Axial chest CT slice 223 of 483 (counted from the lowest slice); tube voltage 120 kVp, convolution kernel B30f; slices 0.75 mm thick, image width 334 mm.
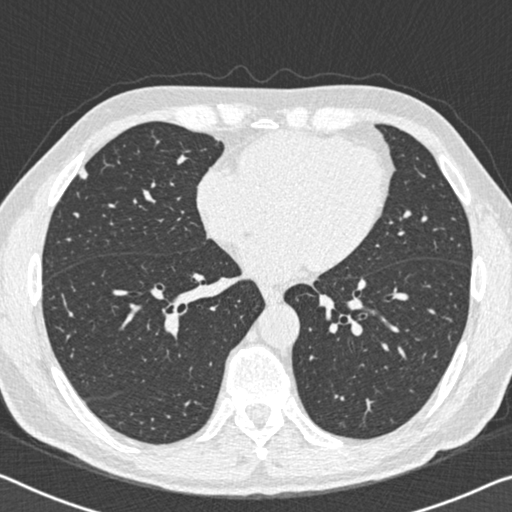
Pulmonary nodule outlined by all four readers; box left=78, top=166, right=89, bottom=180 (the union of the readers' outlines on this slice); longest diameter on this slice 7.4–8.6 mm across the four outlines. The readers' ratings, as ranges where they differ, for the whole nodule: texture from 4/5 to 5/5 (solid) across the four readers; margin from 4/5 to 5/5 (circumscribed) across the four readers; sphericity from 3/5 (ovoid) to 5/5 (round) across the four readers; calcification absent, all four readers agreeing; internal structure soft tissue from all four readers; subtlety rated between 3 and 5 out of 5 by the four readers; malignancy likelihood from 2/5 to 4/5 across the four readers. Scale key (1–5): texture non-solid→solid, margin indistinct→circumscribed, sphericity linear→round, subtlety extremely subtle→obvious, malignancy likelihood highly unlikely→highly suspicious of cancer. Box edges are in pixels from the top-left corner of the image.